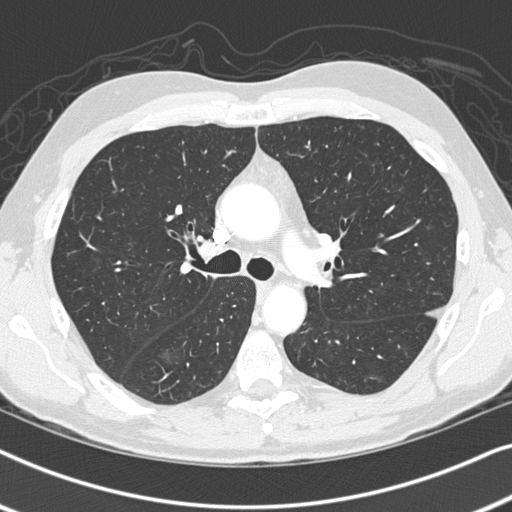
Slice 214/326 of a chest CT, counting up from the lowest; image width 330 mm, slice thickness 1.00 mm. Pulmonary nodule outlined by all four readers, two of them on this slice; box left=159, top=347, right=182, bottom=364 (the union of the readers' outlines on this slice); longest diameter on this slice 14.7 mm on average over the two outlines (14.3–15.1 mm). Ratings, by the readers' most common answer with dissent counted, for the whole nodule: texture 1/5 (non-solid), all four readers agreeing; margin 2/5 by two of four readers; the rest gave 1/5 (indistinct) (one), 4/5 (one); sphericity 4/5 by two of four readers; the rest gave 3/5 (ovoid) (one), 5/5 (round) (one); calcification absent from all four readers; internal structure soft tissue from all four readers; most readers (three of four) put subtlety at 1/5, others 4/5 (one); malignancy likelihood 3/5 by two of four readers; the rest gave 2/5 (one), 4/5 (one). Scale key (1–5): texture non-solid→solid, margin indistinct→circumscribed, sphericity linear→round, subtlety extremely subtle→obvious, malignancy likelihood highly unlikely→highly suspicious of cancer. Box edges are in pixels from the top-left corner of the image.
Acquired at 120 kVp and reconstructed with the B45f kernel.